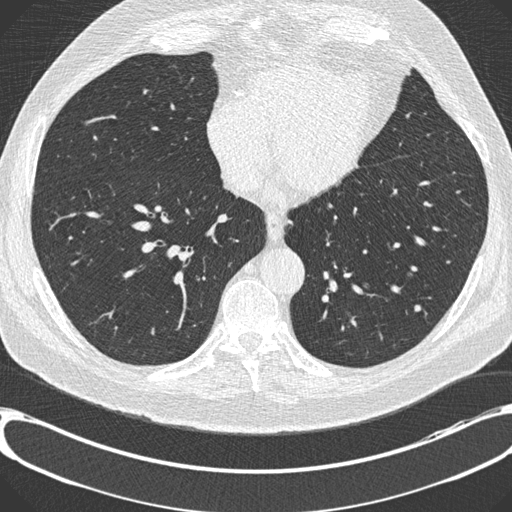
One axial slice (295 of 730, counting up from the lowest) of a chest CT acquired at 120 kVp with the B30f kernel; the image is 374 mm wide and the slice is 0.60 mm thick.
Pulmonary nodule, outlined by one of the four readers. Box on this slice left=413, top=304, right=421, bottom=311, that reader's outline on this slice; longest diameter on this slice 6.5 mm. That reader's ratings, for the whole nodule: texture 5/5 (solid); margin 5/5 (circumscribed); sphericity 5/5 (round); calcification absent; internal structure soft tissue; subtlety 3/5; malignancy likelihood 2/5. Scale key (1–5): texture non-solid→solid, margin indistinct→circumscribed, sphericity linear→round, subtlety extremely subtle→obvious, malignancy likelihood highly unlikely→highly suspicious of cancer. Box edges are in pixels from the top-left corner of the image.